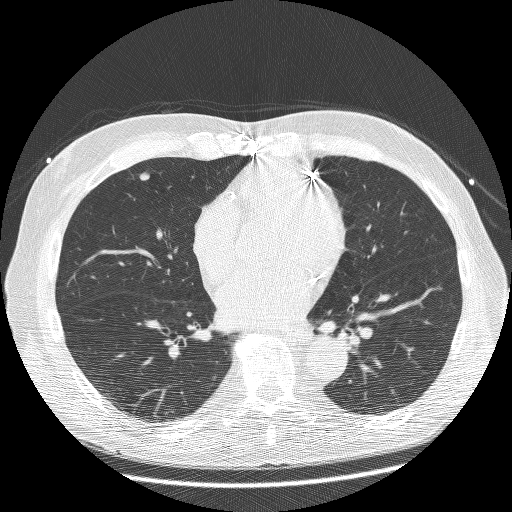
One axial slice (108 of 260, counting up from the lowest) of a chest CT acquired at 120 kVp with the BONE kernel; the image is 360 mm wide and the slice is 1.25 mm thick.
Pulmonary nodule outlined by all four readers; box left=139, top=171, right=150, bottom=181 (the union of the readers' outlines on this slice); longest diameter on this slice 7.6–8.8 mm across the four outlines. The readers' ratings, as ranges where they differ, for the whole nodule: texture 5/5 (solid), all four readers agreeing; margin from 4/5 to 5/5 (circumscribed) across the four readers; sphericity from 3/5 (ovoid) to 5/5 (round) across the four readers; calcification absent, all four readers agreeing; internal structure soft tissue from all four readers; subtlety 4–5/5 (the readers disagree); malignancy likelihood 2–5/5 (the readers disagree). Scale key (1–5): texture non-solid→solid, margin indistinct→circumscribed, sphericity linear→round, subtlety extremely subtle→obvious, malignancy likelihood highly unlikely→highly suspicious of cancer. Box edges are in pixels from the top-left corner of the image.